Axial slice 226 of 506 of a chest CT (slice 1 is the lowest), reconstructed with the STANDARD kernel at 120 kVp; 1.25 mm slice thickness and 340 mm image width.
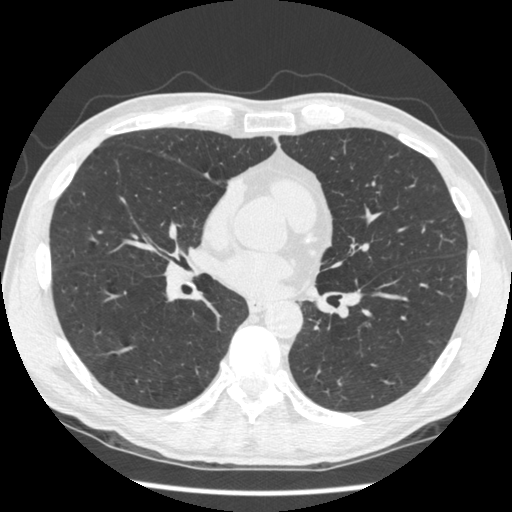
This slice carries no reader outline of a nodule 3 mm or larger.